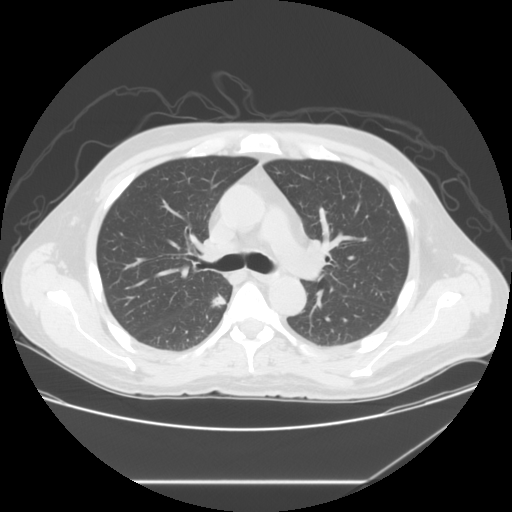
Slice 92/133 of a chest CT, counting up from the lowest; image width 400 mm, slice thickness 2.50 mm. Pulmonary nodule, outlined by two of the four readers. Box on this slice left=211, top=295, right=226, bottom=309, the union of the readers' outlines on this slice; median longest diameter on this slice 11.3 mm (readers' outlines 10.2–12.4 mm). Ratings, median across the readers with their spread, for the whole nodule: texture 5/5 (solid), both readers agreeing; median margin 3.5/5 (readers ranged 3/5 to 4/5); median sphericity 3.5/5 (readers ranged 3/5 (ovoid) to 4/5); calcification absent, both readers agreeing; internal structure soft tissue from both readers; subtlety 4.5/5 at the median of two readers, spread 4–5; malignancy likelihood 4.5/5 at the median of two readers, spread 4–5. Scale key (1–5): texture non-solid→solid, margin indistinct→circumscribed, sphericity linear→round, subtlety extremely subtle→obvious, malignancy likelihood highly unlikely→highly suspicious of cancer. Box edges are in pixels from the top-left corner of the image.
Acquired at 120 kVp and reconstructed with the STANDARD kernel.